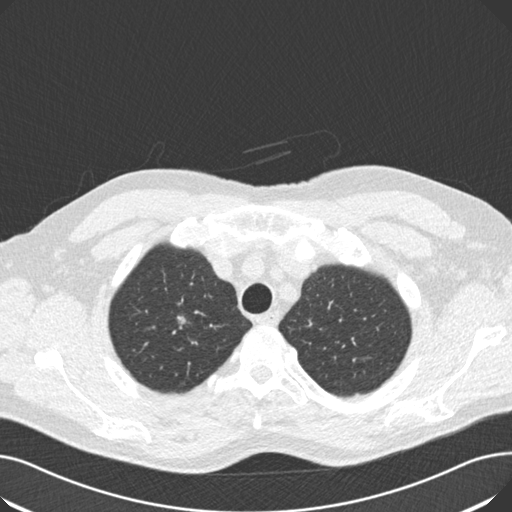
Axial chest CT slice 149 of 181 (counted from the lowest slice); tube voltage 120 kVp, convolution kernel B30f; slices 2.00 mm thick, image width 370 mm.
Pulmonary nodule at left=177, top=316, right=186, bottom=324 (box = the union of the readers' outlines on this slice), outlined by three of the four readers; the three outlines give a longest diameter on this slice between 6.7 and 7.2 mm. Ratings across the readers, for the whole nodule: texture from 3/5 (part-solid) to 4/5 across the three readers; margin from 1/5 (indistinct) to 3/5 across the three readers; sphericity from 2/5 to 4/5 across the three readers; calcification absent from all three readers; internal structure soft tissue from all three readers; subtlety 2–3/5 (the readers disagree); malignancy likelihood 2–3/5 (the readers disagree). Scale key (1–5): texture non-solid→solid, margin indistinct→circumscribed, sphericity linear→round, subtlety extremely subtle→obvious, malignancy likelihood highly unlikely→highly suspicious of cancer. Box edges are in pixels from the top-left corner of the image.